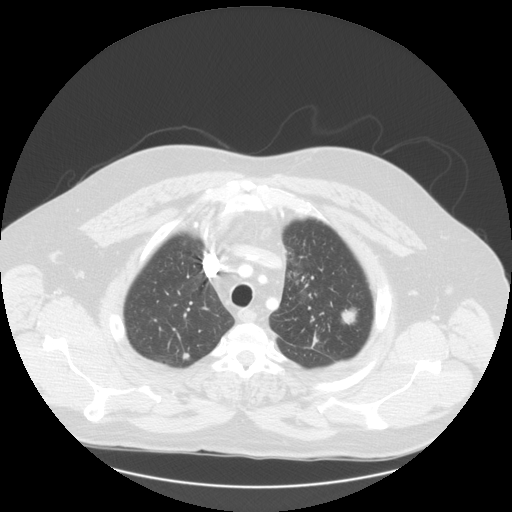
Axial chest CT slice 114 of 133 (counted from the lowest slice); tube voltage 120 kVp, convolution kernel STANDARD; slices 2.50 mm thick, image width 440 mm.
Two pulmonary nodules are outlined on this slice; from the image's left to its right: (1) Pulmonary nodule, outlined by all four readers. Box on this slice left=182, top=352, right=190, bottom=360, the union of the readers' outlines on this slice; longest diameter on this slice 7.1 mm on average over the four outlines (6.7–7.7 mm). The readers' prevailing ratings and who disagreed, for the whole nodule: texture 5/5 (solid), all four readers agreeing; margin split among the readers: 4/5 (two), 5/5 (circumscribed) (two); sphericity 4/5 by two of four readers; the rest gave 3/5 (ovoid) (one), 5/5 (round) (one); calcification absent from all four readers; internal structure soft tissue from all four readers; most readers (three of four) put subtlety at 3/5, others 4/5 (one); malignancy likelihood split among the readers: 2/5 (two), 3/5 (two). (2) Pulmonary nodule, outlined by all four readers. Box on this slice left=340, top=305, right=361, bottom=326, the union of the readers' outlines on this slice; median longest diameter on this slice 17.8 mm (readers' outlines 15.5–21.7 mm). Ratings, median across the readers with their spread, for the whole nodule: median texture 4.5/5 (readers ranged 4/5 to 5/5 (solid)); median margin 4/5 (readers ranged 3/5 to 5/5 (circumscribed)); median sphericity 4.5/5 (readers ranged 3/5 (ovoid) to 5/5 (round)); calcification absent, all four readers agreeing; internal structure soft tissue, all four readers agreeing; subtlety 5/5 at the median of four readers, spread 3–5; malignancy likelihood 4.5/5 at the median of four readers, spread 4–5. Scale key (1–5): texture non-solid→solid, margin indistinct→circumscribed, sphericity linear→round, subtlety extremely subtle→obvious, malignancy likelihood highly unlikely→highly suspicious of cancer. Box edges are in pixels from the top-left corner of the image.